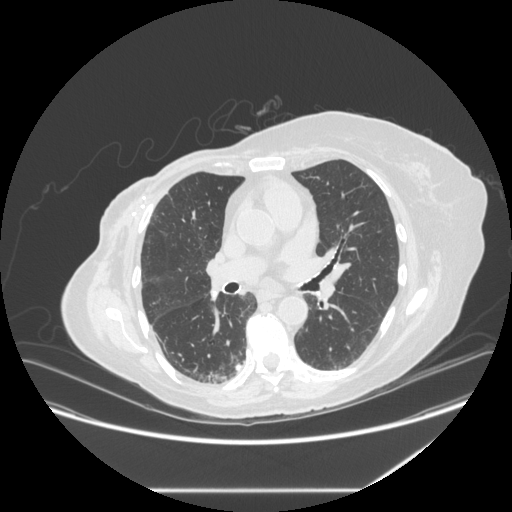
One axial slice (165 of 281, counting up from the lowest) of a chest CT acquired at 120 kVp with the STANDARD kernel; the image is 418 mm wide and the slice is 1.25 mm thick.
Pulmonary nodule, outlined by all four readers. Box on this slice left=235, top=363, right=243, bottom=371, the union of the readers' outlines on this slice; longest diameter on this slice 6.3 mm on average over the four outlines (5.9–7.0 mm). Ratings, by the readers' most common answer with dissent counted, for the whole nodule: texture 5/5 (solid) from all four readers; margin 5/5 (circumscribed) from all four readers; sphericity 3/5 (ovoid) from all four readers; calcification central calcification by three of four readers, solid calcification (one); internal structure soft tissue from all four readers; subtlety 4/5 by two of four readers; the rest gave 2/5 (one), 5/5 (one); malignancy likelihood 1/5, all four readers agreeing. Scale key (1–5): texture non-solid→solid, margin indistinct→circumscribed, sphericity linear→round, subtlety extremely subtle→obvious, malignancy likelihood highly unlikely→highly suspicious of cancer. Box edges are in pixels from the top-left corner of the image.